Chest CT, axial plane, 120 kVp, kernel LUNG. Slice 58/117 from the bottom of the scan; thickness 2.50 mm; image width 460 mm.
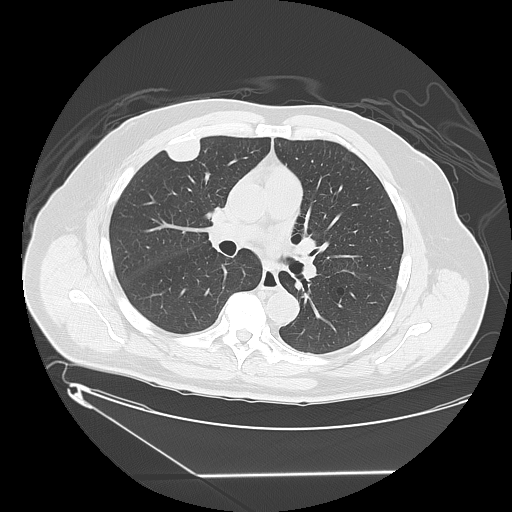
Pulmonary nodule at left=164, top=139, right=200, bottom=162 (box = the union of the readers' outlines on this slice), outlined by three of the four readers; the three outlines give a longest diameter on this slice between 31.4 and 34.1 mm. The readers' ratings, as ranges where they differ, for the whole nodule: texture 5/5 (solid), all three readers agreeing; margin 5/5 (circumscribed), all three readers agreeing; sphericity from 3/5 (ovoid) to 5/5 (round) across the three readers; calcification absent, all three readers agreeing; internal structure soft tissue from all three readers; subtlety rated between 3 and 5 out of 5 by the three readers; malignancy likelihood from 2/5 to 5/5 across the three readers. Scale key (1–5): texture non-solid→solid, margin indistinct→circumscribed, sphericity linear→round, subtlety extremely subtle→obvious, malignancy likelihood highly unlikely→highly suspicious of cancer. Box edges are in pixels from the top-left corner of the image.